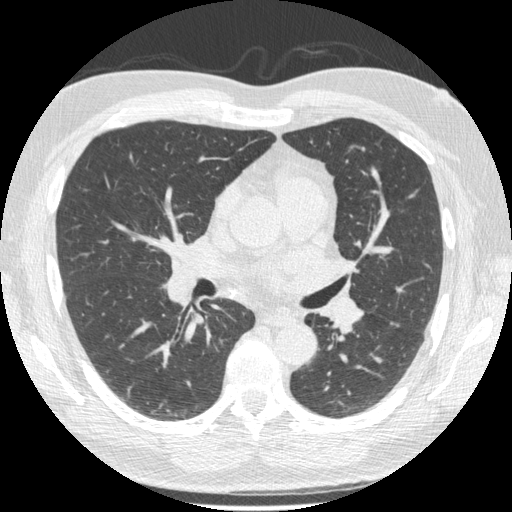
This is axial slice 309 of 557 (slice 1 is the lowest) of a chest CT; the image is 360 mm wide and the slice is 1.25 mm thick. Pulmonary nodule, outlined by all four readers, three of them on this slice. Box on this slice left=389, top=321, right=400, bottom=327, the union of the readers' outlines on this slice; longest diameter on this slice 7.2–8.5 mm across the three outlines. The readers' ratings, as ranges where they differ, for the whole nodule: texture 5/5 (solid) from all four readers; margin from 4/5 to 5/5 (circumscribed) across the four readers; sphericity from 2/5 to 5/5 (round) across the four readers; calcification split among the readers: non-central calcification (two), solid calcification (two); internal structure soft tissue, all four readers agreeing; subtlety 3–5/5 (the readers disagree); malignancy likelihood from 1/5 to 2/5 across the four readers. Scale key (1–5): texture non-solid→solid, margin indistinct→circumscribed, sphericity linear→round, subtlety extremely subtle→obvious, malignancy likelihood highly unlikely→highly suspicious of cancer. Box edges are in pixels from the top-left corner of the image.
Tube voltage 120 kVp; convolution kernel STANDARD.